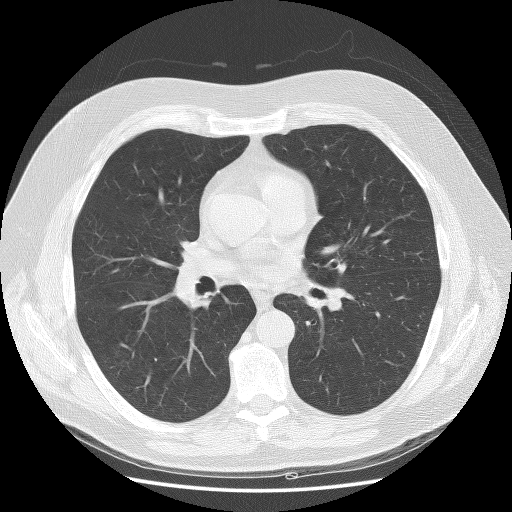
Chest CT, axial plane, 140 kVp, kernel BONE. Slice 77/130 from the bottom of the scan; thickness 2.50 mm; image width 370 mm.
This slice carries no reader outline of a nodule 3 mm or larger.